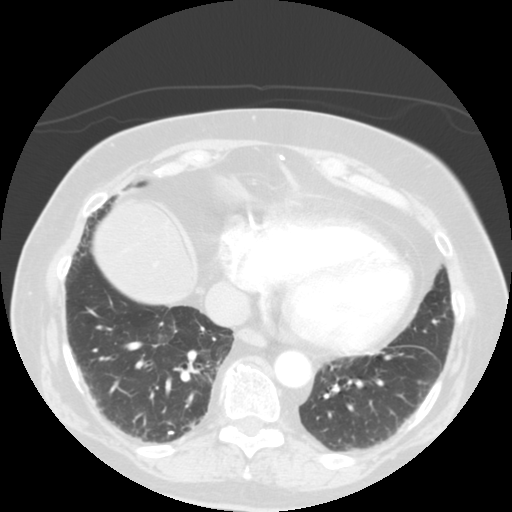
Chest CT, axial plane, 120 kVp, kernel STANDARD. Slice 35/121 from the bottom of the scan; thickness 2.50 mm; image width 340 mm.
Pulmonary nodule outlined by one of the four readers; box left=168, top=431, right=174, bottom=435 (that reader's outline on this slice); longest diameter on this slice 4.8 mm. That reader's ratings, for the whole nodule: texture 5/5 (solid); margin 5/5 (circumscribed); sphericity 2/5; calcification solid calcification; internal structure soft tissue; subtlety 1/5; malignancy likelihood 1/5. Scale key (1–5): texture non-solid→solid, margin indistinct→circumscribed, sphericity linear→round, subtlety extremely subtle→obvious, malignancy likelihood highly unlikely→highly suspicious of cancer. Box edges are in pixels from the top-left corner of the image.